Axial slice 155 of 513 of a chest CT (slice 1 is the lowest), reconstructed with the STANDARD kernel at 120 kVp; 1.25 mm slice thickness and 380 mm image width.
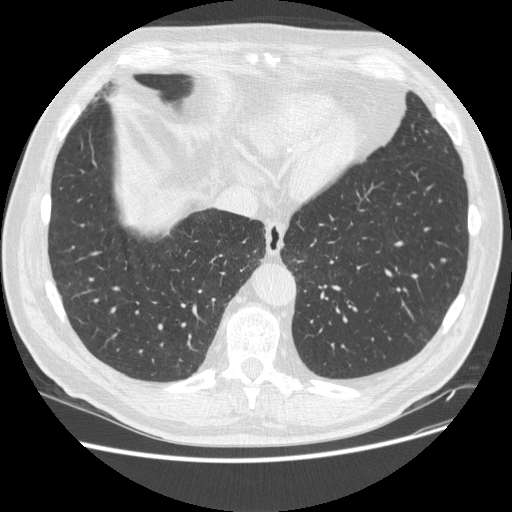
Pulmonary nodule, outlined by one of the four readers. Box on this slice left=441, top=258, right=446, bottom=262, that reader's outline on this slice; longest diameter on this slice 4.3 mm. Ratings by that reader, for the whole nodule: texture 5/5 (solid); margin 5/5 (circumscribed); sphericity 5/5 (round); calcification absent; internal structure soft tissue; subtlety 3/5; malignancy likelihood 2/5. Scale key (1–5): texture non-solid→solid, margin indistinct→circumscribed, sphericity linear→round, subtlety extremely subtle→obvious, malignancy likelihood highly unlikely→highly suspicious of cancer. Box edges are in pixels from the top-left corner of the image.